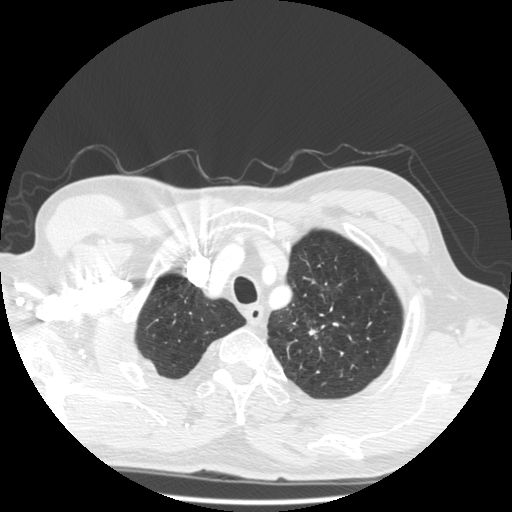
Chest CT, axial plane, 140 kVp, kernel STANDARD. Slice 439/501 from the bottom of the scan; thickness 1.25 mm; image width 360 mm.
Pulmonary nodule outlined by three of the four readers, two of them on this slice; box left=308, top=328, right=319, bottom=336 (the union of the readers' outlines on this slice); longest diameter on this slice 6.5 mm on average over the two outlines (5.1–7.9 mm). Ratings, by the readers' most common answer with dissent counted, for the whole nodule: most readers (two of three) put texture at 5/5 (solid), others 4/5 (one); margin split among the readers: 1/5 (indistinct) (one), 3/5 (one), 5/5 (circumscribed) (one); sphericity split among the readers: 2/5 (one), 3/5 (ovoid) (one), 5/5 (round) (one); calcification absent, all three readers agreeing; internal structure soft tissue from all three readers; subtlety 5/5 from all three readers; most readers (two of three) put malignancy likelihood at 5/5, others 4/5 (one). Scale key (1–5): texture non-solid→solid, margin indistinct→circumscribed, sphericity linear→round, subtlety extremely subtle→obvious, malignancy likelihood highly unlikely→highly suspicious of cancer. Box edges are in pixels from the top-left corner of the image.